Chest CT, axial plane, 120 kVp, kernel STANDARD. Slice 157/429 from the bottom of the scan; thickness 1.25 mm; image width 360 mm.
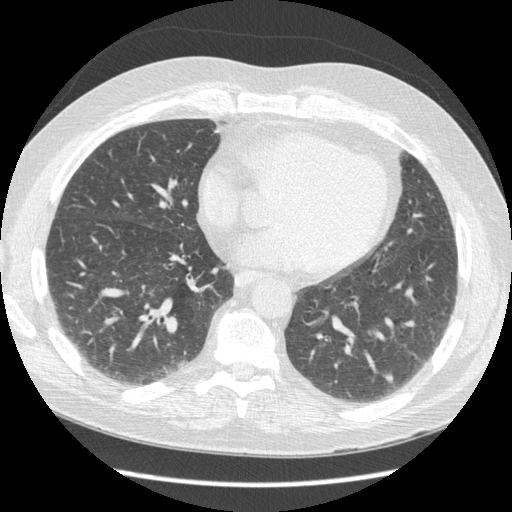
Pulmonary nodule outlined by all four readers; box left=381, top=371, right=393, bottom=383 (the union of the readers' outlines on this slice); longest diameter on this slice 6.0–9.8 mm across the four outlines. The readers' ratings, as ranges where they differ, for the whole nodule: texture 5/5 (solid) from all four readers; margin from 3/5 to 5/5 (circumscribed) across the four readers; sphericity from 3/5 (ovoid) to 5/5 (round) across the four readers; calcification absent from all four readers; internal structure soft tissue from all four readers; subtlety 3–5/5 (the readers disagree); malignancy likelihood 2–4/5 (the readers disagree). Scale key (1–5): texture non-solid→solid, margin indistinct→circumscribed, sphericity linear→round, subtlety extremely subtle→obvious, malignancy likelihood highly unlikely→highly suspicious of cancer. Box edges are in pixels from the top-left corner of the image.